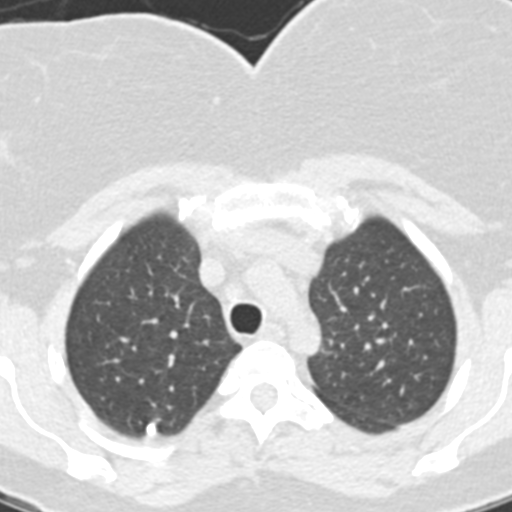
Axial chest CT slice 154 of 331 (counted from the lowest slice); tube voltage 130 kVp, convolution kernel B20s; slices 1.25 mm thick, image width 254 mm.
Pulmonary nodule, outlined by all four readers. Box on this slice left=146, top=422, right=157, bottom=438, the union of the readers' outlines on this slice; median longest diameter on this slice 6.5 mm (readers' outlines 5.8–8.0 mm). Median ratings and the readers' spread, for the whole nodule: texture 5/5 (solid), all four readers agreeing; margin 5/5 (circumscribed) from all four readers; sphericity 5/5 (round) at the median of four readers, spread 4/5 to 5/5 (round); calcification: solid calcification (three), central calcification (one); internal structure soft tissue from all four readers; subtlety 5/5 at the median of four readers, spread 4–5; malignancy likelihood 1/5 from all four readers. Scale key (1–5): texture non-solid→solid, margin indistinct→circumscribed, sphericity linear→round, subtlety extremely subtle→obvious, malignancy likelihood highly unlikely→highly suspicious of cancer. Box edges are in pixels from the top-left corner of the image.